Axial slice 22 of 111 of a chest CT (slice 1 is the lowest), reconstructed with the FC01 kernel at 135 kVp; 3.00 mm slice thickness and 298 mm image width.
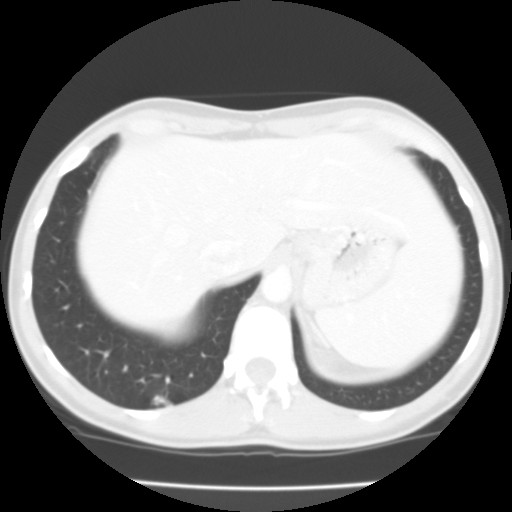
Pulmonary nodule, outlined by all four readers. Box on this slice left=150, top=394, right=174, bottom=406, the union of the readers' outlines on this slice; the four outlines give a longest diameter on this slice between 9.9 and 14.2 mm. The readers' ratings, as ranges where they differ, for the whole nodule: texture from 3/5 (part-solid) to 5/5 (solid) across the four readers; margin from 1/5 (indistinct) to 3/5 across the four readers; sphericity from 2/5 to 3/5 (ovoid) across the four readers; calcification absent from all four readers; internal structure soft tissue from all four readers; subtlety from 4/5 to 5/5 across the four readers; malignancy likelihood 3–4/5 (the readers disagree). Scale key (1–5): texture non-solid→solid, margin indistinct→circumscribed, sphericity linear→round, subtlety extremely subtle→obvious, malignancy likelihood highly unlikely→highly suspicious of cancer. Box edges are in pixels from the top-left corner of the image.